One axial slice (146 of 248, counting up from the lowest) of a chest CT acquired at 120 kVp with the STANDARD kernel; the image is 360 mm wide and the slice is 1.25 mm thick.
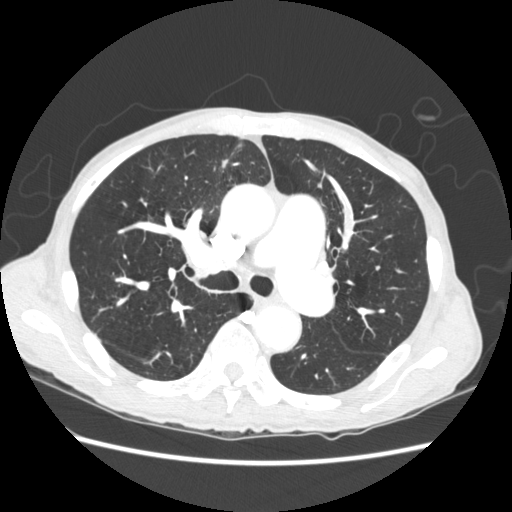
Pulmonary nodule at left=222, top=159, right=229, bottom=168 (box = that reader's outline on this slice), outlined by one of the four readers; longest diameter on this slice 7.6 mm. Ratings by that reader, for the whole nodule: texture 5/5 (solid); margin 3/5; sphericity 2/5; calcification absent; internal structure soft tissue; subtlety 5/5; malignancy likelihood 2/5. Scale key (1–5): texture non-solid→solid, margin indistinct→circumscribed, sphericity linear→round, subtlety extremely subtle→obvious, malignancy likelihood highly unlikely→highly suspicious of cancer. Box edges are in pixels from the top-left corner of the image.